Chest CT, axial plane, 120 kVp, kernel STANDARD. Slice 115/481 from the bottom of the scan; thickness 1.25 mm; image width 340 mm.
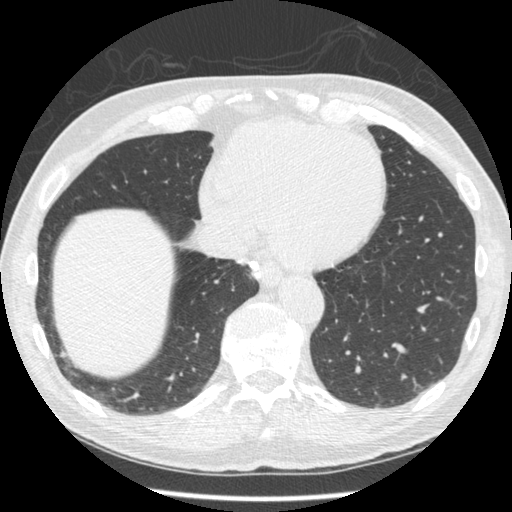
Pulmonary nodule, outlined by one of the four readers. Box on this slice left=60, top=350, right=66, bottom=357, that reader's outline on this slice; longest diameter on this slice 5.4 mm. That reader's ratings, for the whole nodule: texture 4/5; margin 2/5; sphericity 2/5; calcification absent; internal structure soft tissue; subtlety 1/5; malignancy likelihood 1/5. Scale key (1–5): texture non-solid→solid, margin indistinct→circumscribed, sphericity linear→round, subtlety extremely subtle→obvious, malignancy likelihood highly unlikely→highly suspicious of cancer. Box edges are in pixels from the top-left corner of the image.